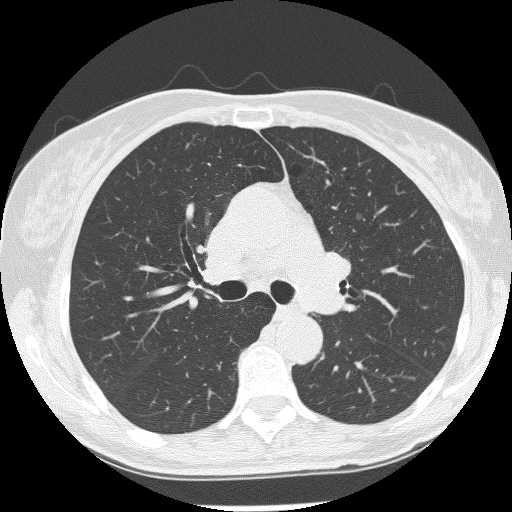
This is axial slice 155 of 245 (slice 1 is the lowest) of a chest CT; the image is 303 mm wide and the slice is 1.25 mm thick. Pulmonary nodule, outlined by all four readers. Box on this slice left=355, top=213, right=363, bottom=221, the union of the readers' outlines on this slice; median longest diameter on this slice 4.7 mm (readers' outlines 3.7–5.1 mm). Median ratings and the readers' spread, for the whole nodule: texture 1/5 (non-solid), all four readers agreeing; median margin 2.5/5 (readers ranged 2/5 to 4/5); median sphericity 4.5/5 (readers ranged 3/5 (ovoid) to 5/5 (round)); calcification absent from all four readers; internal structure soft tissue from all four readers; median subtlety 2/5 (readers ranged 1–3); malignancy likelihood 3/5, all four readers agreeing. Scale key (1–5): texture non-solid→solid, margin indistinct→circumscribed, sphericity linear→round, subtlety extremely subtle→obvious, malignancy likelihood highly unlikely→highly suspicious of cancer. Box edges are in pixels from the top-left corner of the image.
Acquired at 120 kVp and reconstructed with the BONE kernel.